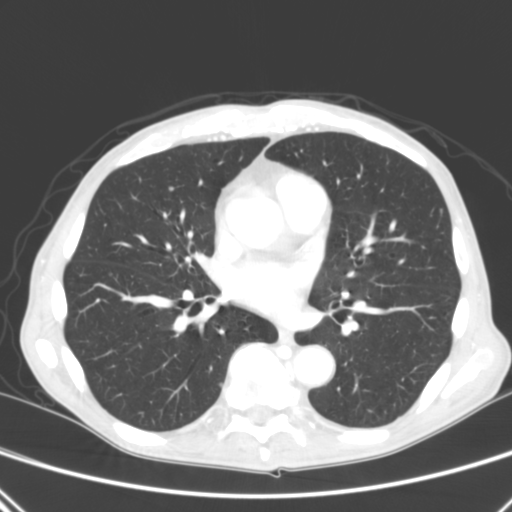
Axial slice 139 of 290 of a chest CT (slice 1 is the lowest), reconstructed with the B kernel at 120 kVp; 2.00 mm slice thickness and 327 mm image width.
Two pulmonary nodules on this slice, listed from the image's left to its right. (1) Pulmonary nodule at left=169, top=187, right=173, bottom=191 (box = that reader's outline on this slice), outlined by one of the four readers; longest diameter on this slice 3.6 mm. Ratings by that reader, for the whole nodule: texture 5/5 (solid); margin 5/5 (circumscribed); sphericity 5/5 (round); calcification absent; internal structure soft tissue; subtlety 5/5; malignancy likelihood 3/5. (2) Pulmonary nodule, outlined by one of the four readers. Box on this slice left=219, top=383, right=223, bottom=387, that reader's outline on this slice; longest diameter on this slice 2.9 mm. That reader's ratings, for the whole nodule: texture 5/5 (solid); margin 5/5 (circumscribed); sphericity 4/5; calcification absent; internal structure soft tissue; subtlety 5/5; malignancy likelihood 3/5. Scale key (1–5): texture non-solid→solid, margin indistinct→circumscribed, sphericity linear→round, subtlety extremely subtle→obvious, malignancy likelihood highly unlikely→highly suspicious of cancer. Box edges are in pixels from the top-left corner of the image.